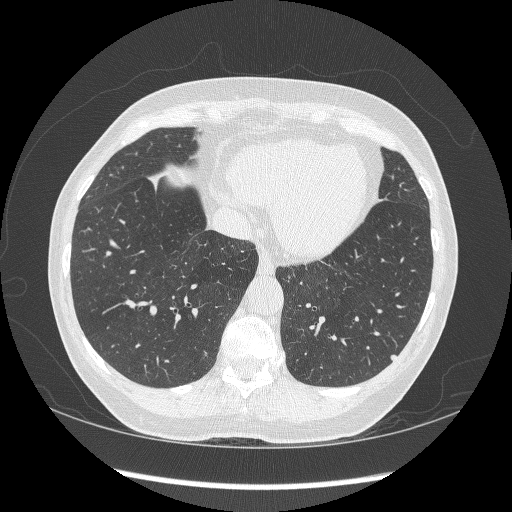
Axial chest CT slice 104 of 268 (counted from the lowest slice); tube voltage 120 kVp, convolution kernel BONE; slices 1.25 mm thick, image width 360 mm.
Pulmonary nodule, outlined by all four readers. Box on this slice left=390, top=354, right=397, bottom=362, the union of the readers' outlines on this slice; median longest diameter on this slice 5.4 mm (readers' outlines 5.1–5.7 mm). Median ratings and the readers' spread, for the whole nodule: texture 5/5 (solid) from all four readers; margin 5/5 (circumscribed) at the median of four readers, spread 4/5 to 5/5 (circumscribed); median sphericity 4.5/5 (readers ranged 4/5 to 5/5 (round)); calcification absent, all four readers agreeing; internal structure soft tissue, all four readers agreeing; median subtlety 4/5 (readers ranged 3–5); malignancy likelihood 3/5 at the median of four readers, spread 2–3. Scale key (1–5): texture non-solid→solid, margin indistinct→circumscribed, sphericity linear→round, subtlety extremely subtle→obvious, malignancy likelihood highly unlikely→highly suspicious of cancer. Box edges are in pixels from the top-left corner of the image.